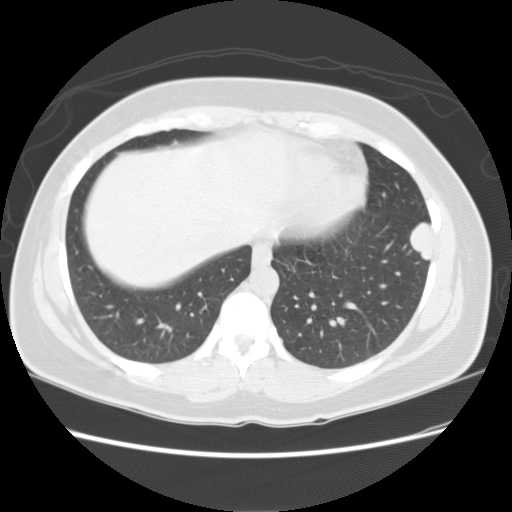
Slice 51/127 of a chest CT, counting up from the lowest; image width 360 mm, slice thickness 2.50 mm. Pulmonary nodule at left=409, top=223, right=434, bottom=261 (box = the union of the readers' outlines on this slice), outlined by all four readers; median longest diameter on this slice 26.5 mm (readers' outlines 24.6–27.3 mm). Ratings, median across the readers with their spread, for the whole nodule: texture 5/5 (solid), all four readers agreeing; margin 5/5 (circumscribed) at the median of four readers, spread 4/5 to 5/5 (circumscribed); sphericity 3/5 (ovoid) at the median of four readers, spread 3/5 (ovoid) to 5/5 (round); calcification absent, all four readers agreeing; internal structure soft tissue, all four readers agreeing; subtlety 5/5, all four readers agreeing; median malignancy likelihood 4.5/5 (readers ranged 3–5). Scale key (1–5): texture non-solid→solid, margin indistinct→circumscribed, sphericity linear→round, subtlety extremely subtle→obvious, malignancy likelihood highly unlikely→highly suspicious of cancer. Box edges are in pixels from the top-left corner of the image.
Acquired at 120 kVp and reconstructed with the STANDARD kernel.